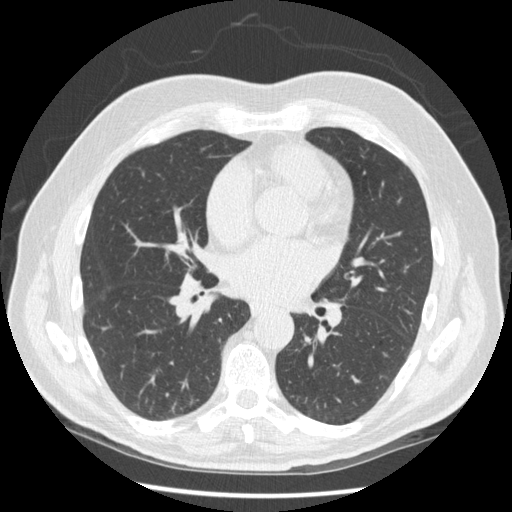
Slice 130/256 of a chest CT, counting up from the lowest; image width 360 mm, slice thickness 1.25 mm. The readers outlined no nodule of 3 mm or more on this slice.
Scan settings: 120 kVp, STANDARD reconstruction kernel.